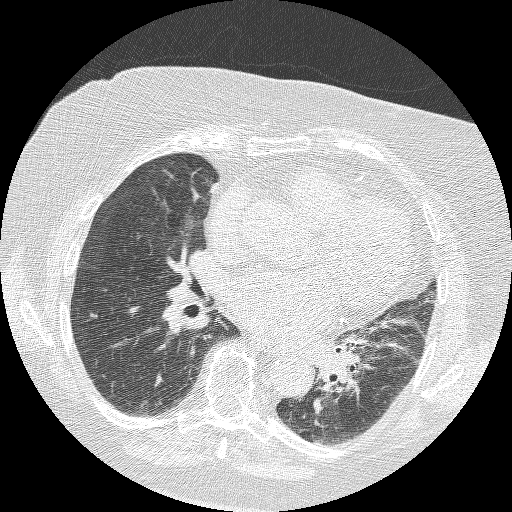
Axial chest CT slice 133 of 235 (counted from the lowest slice); tube voltage 120 kVp, convolution kernel BONE; slices 1.25 mm thick, image width 320 mm.
Pulmonary nodule at left=141, top=401, right=147, bottom=407 (box = the one reader's outline on this slice), outlined by two of the four readers, one of them on this slice; longest diameter on this slice 4.9 mm. Median ratings and the readers' spread, for the whole nodule: texture 5/5 (solid) from both readers; median margin 3.5/5 (readers ranged 2/5 to 5/5 (circumscribed)); median sphericity 1.5/5 (readers ranged 1/5 (linear) to 2/5); calcification absent from both readers; internal structure soft tissue, both readers agreeing; subtlety 5/5 from both readers; malignancy likelihood 3/5 from both readers. Scale key (1–5): texture non-solid→solid, margin indistinct→circumscribed, sphericity linear→round, subtlety extremely subtle→obvious, malignancy likelihood highly unlikely→highly suspicious of cancer. Box edges are in pixels from the top-left corner of the image.